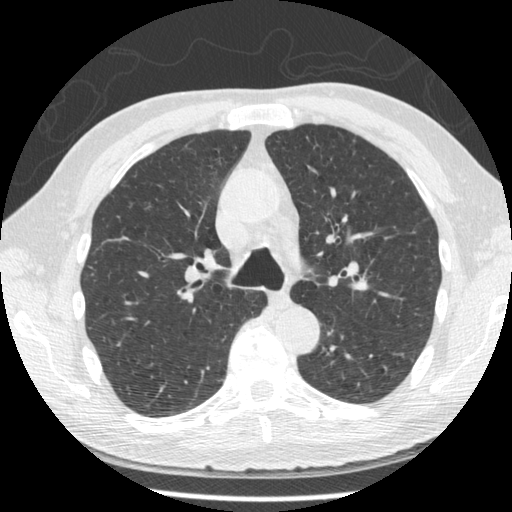
Axial chest CT slice 316 of 481 (counted from the lowest slice); tube voltage 120 kVp, convolution kernel STANDARD; slices 1.25 mm thick, image width 340 mm.
Pulmonary nodule outlined by two of the four readers, one of them on this slice; box left=144, top=202, right=152, bottom=210 (the one reader's outline on this slice); longest diameter on this slice 6.6 mm. The readers' prevailing ratings and who disagreed, for the whole nodule: texture split among the readers: 3/5 (part-solid) (one), 5/5 (solid) (one); margin split among the readers: 1/5 (indistinct) (one), 4/5 (one); sphericity 2/5 from both readers; calcification absent, both readers agreeing; internal structure soft tissue from both readers; subtlety split among the readers: 2/5 (one), 4/5 (one); malignancy likelihood split among the readers: 1/5 (one), 4/5 (one). Scale key (1–5): texture non-solid→solid, margin indistinct→circumscribed, sphericity linear→round, subtlety extremely subtle→obvious, malignancy likelihood highly unlikely→highly suspicious of cancer. Box edges are in pixels from the top-left corner of the image.